Chest CT, axial plane, 120 kVp, kernel STANDARD. Slice 129/258 from the bottom of the scan; thickness 1.25 mm; image width 440 mm.
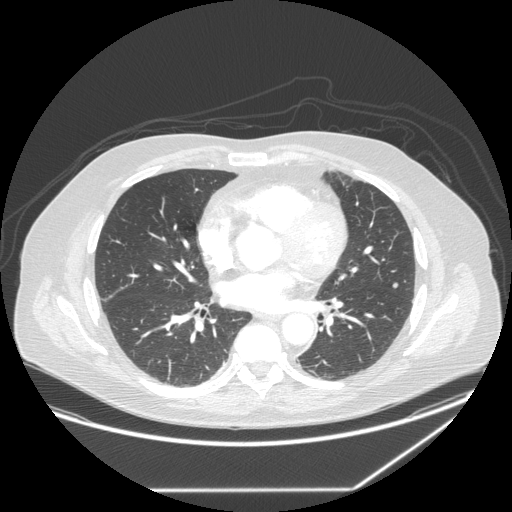
Pulmonary nodule, outlined by all four readers. Box on this slice left=392, top=282, right=399, bottom=288, the union of the readers' outlines on this slice; median longest diameter on this slice 6.1 mm (readers' outlines 5.4–7.3 mm). Ratings, median across the readers with their spread, for the whole nodule: texture 5/5 (solid), all four readers agreeing; margin 5/5 (circumscribed) from all four readers; sphericity 5/5 (round) at the median of four readers, spread 4/5 to 5/5 (round); calcification absent from all four readers; internal structure soft tissue, all four readers agreeing; subtlety 3.5/5 at the median of four readers, spread 3–5; malignancy likelihood 2.5/5 at the median of four readers, spread 2–3. Scale key (1–5): texture non-solid→solid, margin indistinct→circumscribed, sphericity linear→round, subtlety extremely subtle→obvious, malignancy likelihood highly unlikely→highly suspicious of cancer. Box edges are in pixels from the top-left corner of the image.